Axial chest CT slice 192 of 429 (counted from the lowest slice); tube voltage 120 kVp, convolution kernel B30f; slices 0.75 mm thick, image width 300 mm.
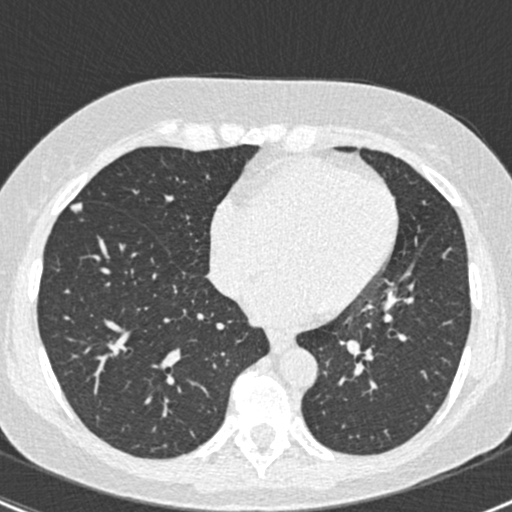
Pulmonary nodule at left=69, top=201, right=83, bottom=214 (box = the union of the readers' outlines on this slice), outlined by three of the four readers; median longest diameter on this slice 8.7 mm (readers' outlines 7.6–9.3 mm). Ratings, median across the readers with their spread, for the whole nodule: texture 5/5 (solid) from all three readers; median margin 4/5 (readers ranged 4/5 to 5/5 (circumscribed)); sphericity 3/5 (ovoid) at the median of three readers, spread 2/5 to 3/5 (ovoid); calcification absent from all three readers; internal structure soft tissue from all three readers; subtlety 5/5 from all three readers; malignancy likelihood 4/5 at the median of three readers, spread 2–4. Scale key (1–5): texture non-solid→solid, margin indistinct→circumscribed, sphericity linear→round, subtlety extremely subtle→obvious, malignancy likelihood highly unlikely→highly suspicious of cancer. Box edges are in pixels from the top-left corner of the image.